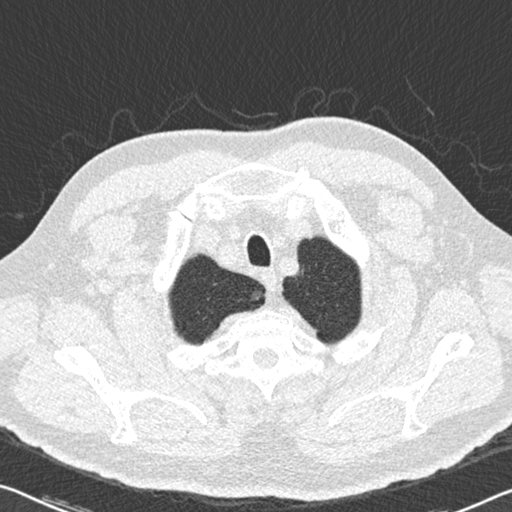
Axial chest CT slice 505 of 536 (counted from the lowest slice); tube voltage 120 kVp, convolution kernel B30f; slices 0.75 mm thick, image width 336 mm.
Pulmonary nodule outlined by two of the four readers; box left=251, top=291, right=263, bottom=300 (the union of the readers' outlines on this slice); median longest diameter on this slice 8.6 mm (readers' outlines 8.4–8.8 mm). Median ratings and the readers' spread, for the whole nodule: texture 1/5 (non-solid), both readers agreeing; margin 3.5/5 at the median of two readers, spread 3/5 to 4/5; sphericity 3.5/5 at the median of two readers, spread 3/5 (ovoid) to 4/5; calcification absent from both readers; internal structure soft tissue from both readers; subtlety 2/5, both readers agreeing; median malignancy likelihood 1.5/5 (readers ranged 1–2). Scale key (1–5): texture non-solid→solid, margin indistinct→circumscribed, sphericity linear→round, subtlety extremely subtle→obvious, malignancy likelihood highly unlikely→highly suspicious of cancer. Box edges are in pixels from the top-left corner of the image.